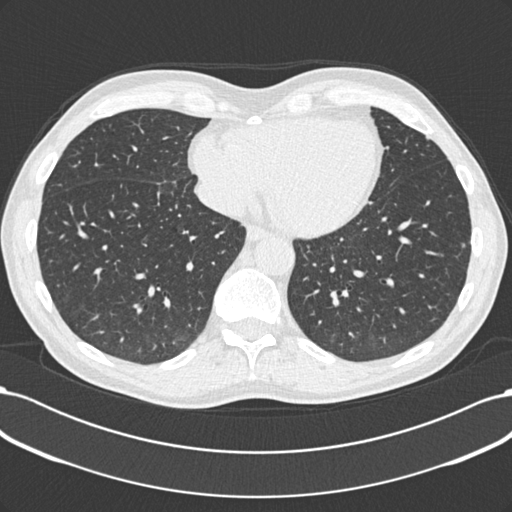
Chest CT, axial plane, 120 kVp, kernel B30f. Slice 71/198 from the bottom of the scan; thickness 2.00 mm; image width 360 mm.
Pulmonary nodule outlined by three of the four readers; box left=460, top=243, right=467, bottom=249 (the union of the readers' outlines on this slice); median longest diameter on this slice 4.7 mm (readers' outlines 4.5–4.7 mm). Ratings, median across the readers with their spread, for the whole nodule: median texture 5/5 (solid) (readers ranged 4/5 to 5/5 (solid)); median margin 5/5 (circumscribed) (readers ranged 4/5 to 5/5 (circumscribed)); median sphericity 4/5 (readers ranged 4/5 to 5/5 (round)); calcification absent from all three readers; internal structure soft tissue from all three readers; subtlety 4/5 at the median of three readers, spread 2–5; malignancy likelihood 3/5 at the median of three readers, spread 3–4. Scale key (1–5): texture non-solid→solid, margin indistinct→circumscribed, sphericity linear→round, subtlety extremely subtle→obvious, malignancy likelihood highly unlikely→highly suspicious of cancer. Box edges are in pixels from the top-left corner of the image.